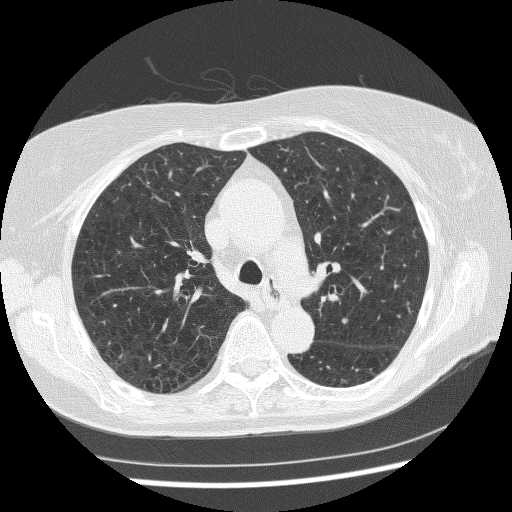
Chest CT, axial plane, 120 kVp, kernel BONE. Slice 175/247 from the bottom of the scan; thickness 1.25 mm; image width 329 mm.
Pulmonary nodule at left=342, top=318, right=348, bottom=324 (box = the union of the readers' outlines on this slice), outlined by all four readers; median longest diameter on this slice 4.6 mm (readers' outlines 4.3–4.6 mm). Ratings, median across the readers with their spread, for the whole nodule: median texture 5/5 (solid) (readers ranged 4/5 to 5/5 (solid)); margin 5/5 (circumscribed) at the median of four readers, spread 4/5 to 5/5 (circumscribed); median sphericity 5/5 (round) (readers ranged 4/5 to 5/5 (round)); calcification absent from all four readers; internal structure soft tissue from all four readers; median subtlety 2.5/5 (readers ranged 2–5); median malignancy likelihood 3/5 (readers ranged 2–3). Scale key (1–5): texture non-solid→solid, margin indistinct→circumscribed, sphericity linear→round, subtlety extremely subtle→obvious, malignancy likelihood highly unlikely→highly suspicious of cancer. Box edges are in pixels from the top-left corner of the image.